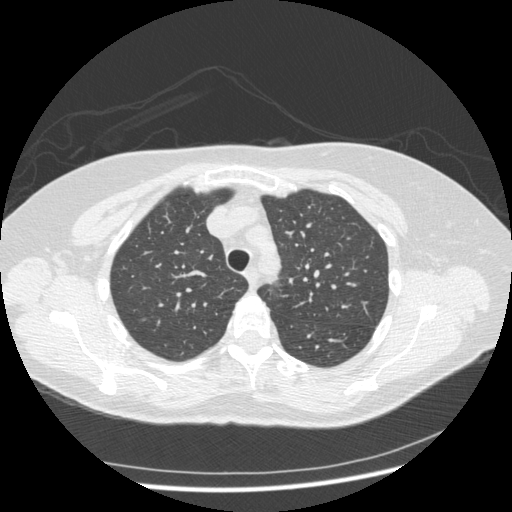
This is axial slice 333 of 436 (slice 1 is the lowest) of a chest CT; the image is 360 mm wide and the slice is 1.25 mm thick. Pulmonary nodule at left=161, top=201, right=173, bottom=213 (box = the union of the readers' outlines on this slice), outlined by all four readers, three of them on this slice; the three outlines give a longest diameter on this slice between 5.0 and 8.6 mm. The readers' ratings, as ranges where they differ, for the whole nodule: texture from 1/5 (non-solid) to 3/5 (part-solid) across the four readers; margin from 1/5 (indistinct) to 4/5 across the four readers; sphericity from 3/5 (ovoid) to 5/5 (round) across the four readers; calcification absent, all four readers agreeing; internal structure soft tissue, all four readers agreeing; subtlety 1–3/5 (the readers disagree); malignancy likelihood 2–3/5 (the readers disagree). Scale key (1–5): texture non-solid→solid, margin indistinct→circumscribed, sphericity linear→round, subtlety extremely subtle→obvious, malignancy likelihood highly unlikely→highly suspicious of cancer. Box edges are in pixels from the top-left corner of the image.
Scan settings: 120 kVp, STANDARD reconstruction kernel.